One axial slice (181 of 245, counting up from the lowest) of a chest CT acquired at 120 kVp with the BONE kernel; the image is 340 mm wide and the slice is 1.25 mm thick.
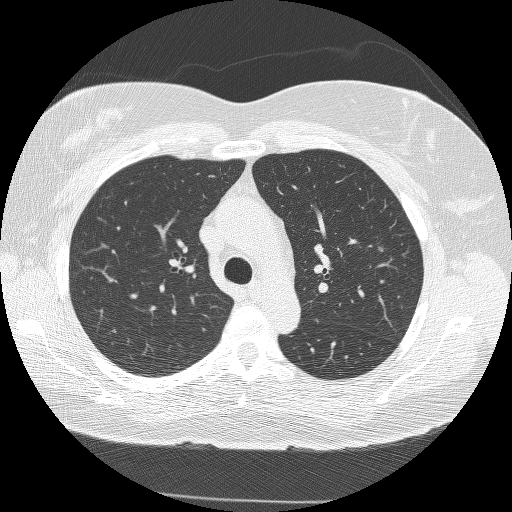
Pulmonary nodule at left=378, top=247, right=384, bottom=252 (box = the union of the readers' outlines on this slice), outlined by all four readers, three of them on this slice; median longest diameter on this slice 3.8 mm (readers' outlines 3.3–5.2 mm). Median ratings and the readers' spread, for the whole nodule: texture 5/5 (solid) at the median of four readers, spread 4/5 to 5/5 (solid); margin 3.5/5 at the median of four readers, spread 3/5 to 4/5; sphericity 3.5/5 at the median of four readers, spread 3/5 (ovoid) to 5/5 (round); calcification absent from all four readers; internal structure soft tissue, all four readers agreeing; subtlety 5/5, all four readers agreeing; malignancy likelihood 5/5 from all four readers. Scale key (1–5): texture non-solid→solid, margin indistinct→circumscribed, sphericity linear→round, subtlety extremely subtle→obvious, malignancy likelihood highly unlikely→highly suspicious of cancer. Box edges are in pixels from the top-left corner of the image.